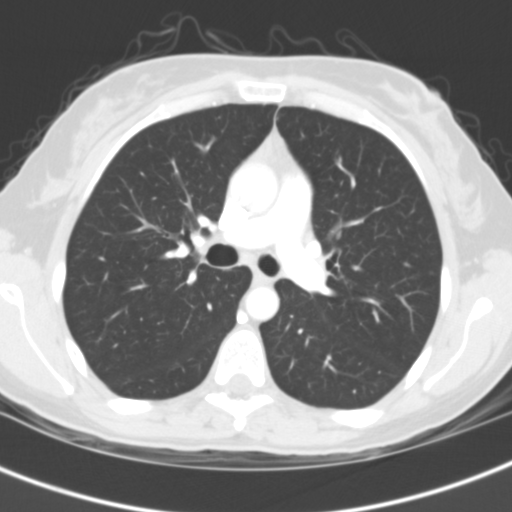
Axial chest CT slice 82 of 122 (counted from the lowest slice); 3.00 mm thick, image width 290 mm. Pulmonary nodule, outlined by two of the four readers. Box on this slice left=430, top=271, right=433, bottom=275, the union of the readers' outlines on this slice; median longest diameter on this slice 2.6 mm (readers' outlines 2.4–2.8 mm). Ratings, median across the readers with their spread, for the whole nodule: texture 5/5 (solid) from both readers; margin 5/5 (circumscribed), both readers agreeing; median sphericity 4.5/5 (readers ranged 4/5 to 5/5 (round)); calcification absent from both readers; internal structure soft tissue, both readers agreeing; subtlety 4/5 at the median of two readers, spread 3–5; malignancy likelihood 2.5/5 at the median of two readers, spread 2–3. Scale key (1–5): texture non-solid→solid, margin indistinct→circumscribed, sphericity linear→round, subtlety extremely subtle→obvious, malignancy likelihood highly unlikely→highly suspicious of cancer. Box edges are in pixels from the top-left corner of the image.
Acquired at 120 kVp and reconstructed with the B31f kernel.